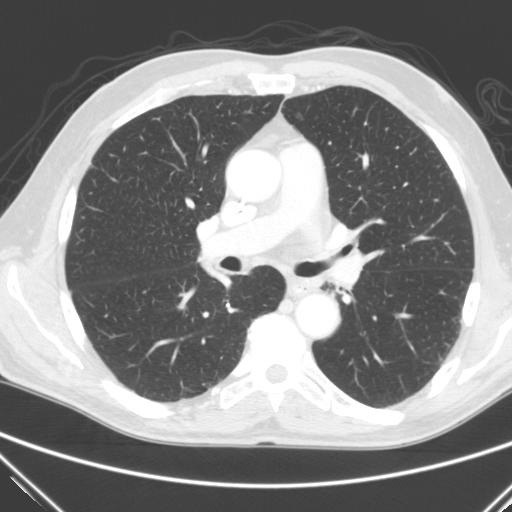
Axial slice 149 of 290 of a chest CT (slice 1 is the lowest), reconstructed with the C kernel at 120 kVp; 2.00 mm slice thickness and 349 mm image width.
This slice carries no reader outline of a nodule 3 mm or larger.